Chest CT, axial plane, 120 kVp, kernel STANDARD. Slice 172/256 from the bottom of the scan; thickness 1.25 mm; image width 360 mm.
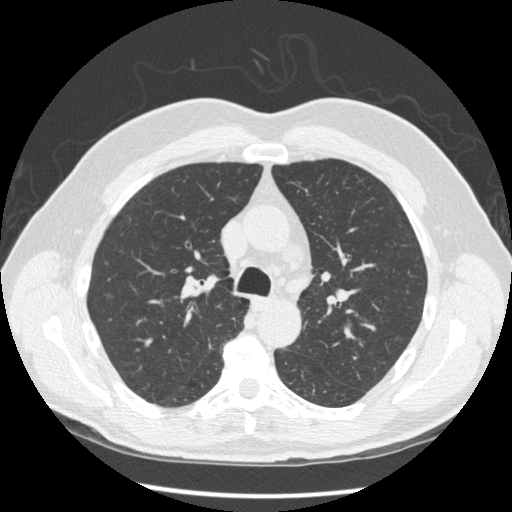
None of the four readers outlined a nodule of 3 mm or more on this slice.